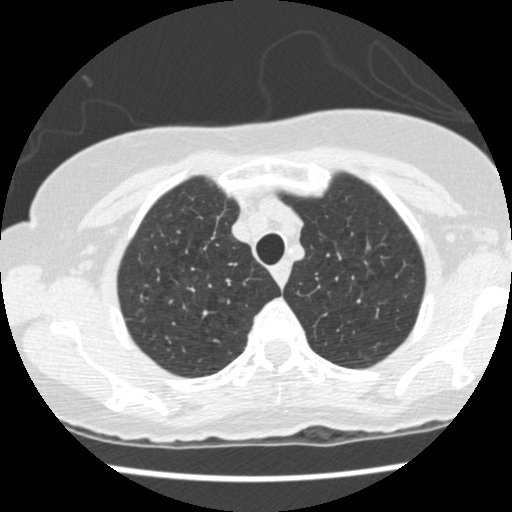
Slice 378/458 of a chest CT, counting up from the lowest; image width 300 mm, slice thickness 1.25 mm. Pulmonary nodule, outlined by all four readers, three of them on this slice. Box on this slice left=140, top=295, right=148, bottom=302, the union of the readers' outlines on this slice; median longest diameter on this slice 1.9 mm (readers' outlines 1.3–5.5 mm). Median ratings and the readers' spread, for the whole nodule: median texture 4.5/5 (readers ranged 4/5 to 5/5 (solid)); median margin 3.5/5 (readers ranged 3/5 to 4/5); sphericity 4/5 at the median of four readers, spread 4/5 to 5/5 (round); calcification absent, all four readers agreeing; internal structure soft tissue from all four readers; median subtlety 3.5/5 (readers ranged 3–5); median malignancy likelihood 2.5/5 (readers ranged 2–4). Scale key (1–5): texture non-solid→solid, margin indistinct→circumscribed, sphericity linear→round, subtlety extremely subtle→obvious, malignancy likelihood highly unlikely→highly suspicious of cancer. Box edges are in pixels from the top-left corner of the image.
Scan settings: 120 kVp, STANDARD reconstruction kernel.